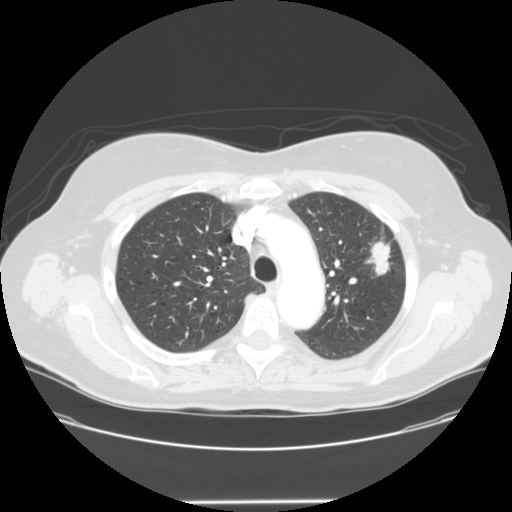
One axial slice (103 of 138, counting up from the lowest) of a chest CT acquired at 120 kVp with the STANDARD kernel; the image is 400 mm wide and the slice is 2.50 mm thick.
Pulmonary nodule at left=364, top=239, right=392, bottom=277 (box = the union of the readers' outlines on this slice), outlined by all four readers; longest diameter on this slice 28.6 mm on average over the four outlines (27.6–29.9 mm). The readers' prevailing ratings and who disagreed, for the whole nodule: most readers (three of four) put texture at 5/5 (solid), others 4/5 (one); margin split among the readers: 3/5 (two), 4/5 (two); most readers (three of four) put sphericity at 3/5 (ovoid), others 5/5 (round) (one); calcification absent from all four readers; internal structure soft tissue, all four readers agreeing; subtlety 5/5 from all four readers; most readers (three of four) put malignancy likelihood at 5/5, others 4/5 (one). Scale key (1–5): texture non-solid→solid, margin indistinct→circumscribed, sphericity linear→round, subtlety extremely subtle→obvious, malignancy likelihood highly unlikely→highly suspicious of cancer. Box edges are in pixels from the top-left corner of the image.